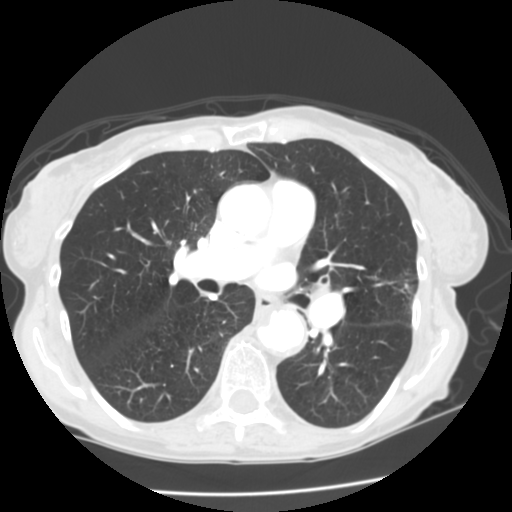
This is axial slice 80 of 141 (slice 1 is the lowest) of a chest CT; the image is 320 mm wide and the slice is 2.50 mm thick. Pulmonary nodule outlined by all four readers, three of them on this slice; box left=404, top=283, right=415, bottom=298 (the union of the readers' outlines on this slice); longest diameter on this slice 5.3 mm on average over the three outlines (3.1–9.7 mm). The readers' prevailing ratings and who disagreed, for the whole nodule: texture split among the readers: 4/5 (two), 5/5 (solid) (two); margin 4/5 by two of four readers; the rest gave 3/5 (one), 5/5 (circumscribed) (one); sphericity 3/5 (ovoid) by two of four readers; the rest gave 4/5 (one), 5/5 (round) (one); calcification absent from all four readers; internal structure soft tissue, all four readers agreeing; subtlety 5/5 from all four readers; malignancy likelihood 4/5 by two of four readers; the rest gave 3/5 (one), 5/5 (one). Scale key (1–5): texture non-solid→solid, margin indistinct→circumscribed, sphericity linear→round, subtlety extremely subtle→obvious, malignancy likelihood highly unlikely→highly suspicious of cancer. Box edges are in pixels from the top-left corner of the image.
Tube voltage 120 kVp; convolution kernel STANDARD.